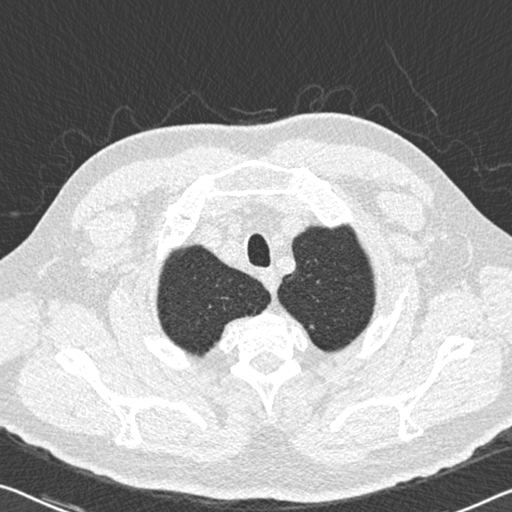
Axial slice 499 of 536 of a chest CT (slice 1 is the lowest), reconstructed with the B30f kernel at 120 kVp; 0.75 mm slice thickness and 336 mm image width.
Pulmonary nodule, outlined by three of the four readers. Box on this slice left=310, top=325, right=314, bottom=329, the union of the readers' outlines on this slice; longest diameter on this slice 1.9–3.7 mm across the three outlines. The readers' ratings, as ranges where they differ, for the whole nodule: texture 5/5 (solid), all three readers agreeing; margin from 3/5 to 4/5 across the three readers; sphericity from 2/5 to 3/5 (ovoid) across the three readers; calcification absent from all three readers; internal structure soft tissue, all three readers agreeing; subtlety from 1/5 to 4/5 across the three readers; malignancy likelihood 2–3/5 (the readers disagree). Scale key (1–5): texture non-solid→solid, margin indistinct→circumscribed, sphericity linear→round, subtlety extremely subtle→obvious, malignancy likelihood highly unlikely→highly suspicious of cancer. Box edges are in pixels from the top-left corner of the image.